One axial slice (111 of 192, counting up from the lowest) of a chest CT acquired at 120 kVp with the B30f kernel; the image is 340 mm wide and the slice is 2.00 mm thick.
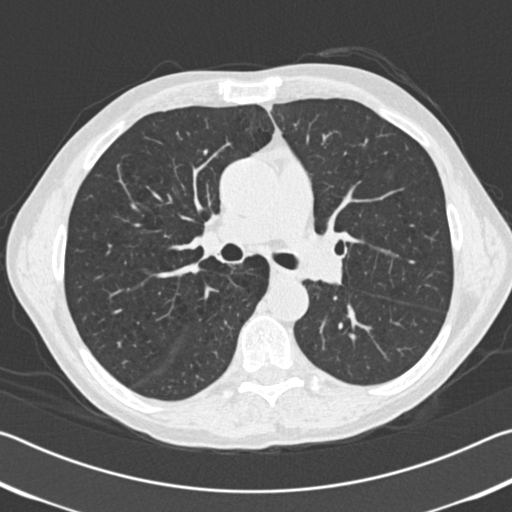
Pulmonary nodule, outlined by one of the four readers. Box on this slice left=387, top=171, right=393, bottom=178, that reader's outline on this slice; longest diameter on this slice 5.6 mm. That reader's ratings, for the whole nodule: texture 1/5 (non-solid); margin 2/5; sphericity 5/5 (round); calcification absent; internal structure soft tissue; subtlety 4/5; malignancy likelihood 3/5. Scale key (1–5): texture non-solid→solid, margin indistinct→circumscribed, sphericity linear→round, subtlety extremely subtle→obvious, malignancy likelihood highly unlikely→highly suspicious of cancer. Box edges are in pixels from the top-left corner of the image.